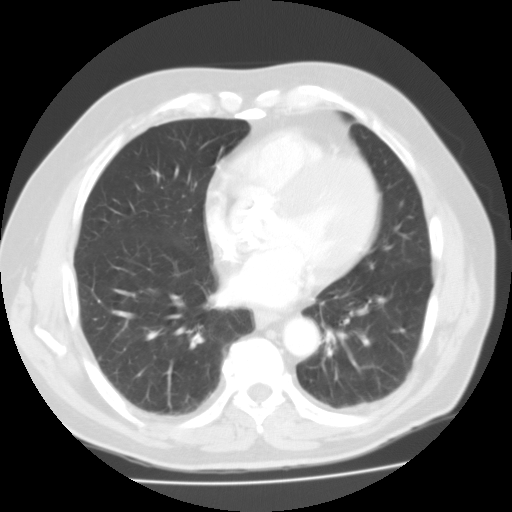
One axial slice (63 of 125, counting up from the lowest) of a chest CT acquired at 135 kVp with the FC01 kernel; the image is 369 mm wide and the slice is 3.00 mm thick.
Two pulmonary nodules on this slice, listed from the image's left to its right. (1) Pulmonary nodule at left=99, top=356, right=102, bottom=360 (box = that reader's outline on this slice), outlined by one of the four readers; longest diameter on this slice 3.6 mm. Ratings by that reader, for the whole nodule: texture 5/5 (solid); margin 3/5; sphericity 3/5 (ovoid); calcification absent; internal structure soft tissue; subtlety 5/5; malignancy likelihood 2/5. (2) Pulmonary nodule outlined by all four readers, one of them on this slice; box left=400, top=328, right=405, bottom=334 (the one reader's outline on this slice); longest diameter on this slice 4.8 mm. Ratings, median across the readers with their spread, for the whole nodule: texture 5/5 (solid), all four readers agreeing; margin 5/5 (circumscribed), all four readers agreeing; median sphericity 4.5/5 (readers ranged 3/5 (ovoid) to 5/5 (round)); calcification solid calcification from all four readers; internal structure soft tissue, all four readers agreeing; median subtlety 4/5 (readers ranged 3–5); malignancy likelihood 1/5 from all four readers. Scale key (1–5): texture non-solid→solid, margin indistinct→circumscribed, sphericity linear→round, subtlety extremely subtle→obvious, malignancy likelihood highly unlikely→highly suspicious of cancer. Box edges are in pixels from the top-left corner of the image.